One axial slice (183 of 289, counting up from the lowest) of a chest CT acquired at 120 kVp with the STANDARD kernel; the image is 391 mm wide and the slice is 1.25 mm thick.
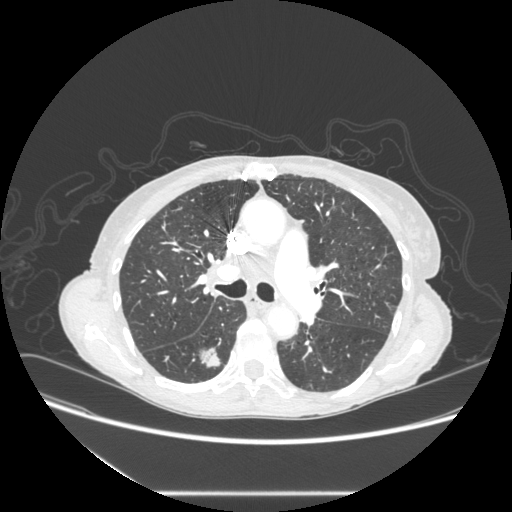
Pulmonary nodule, outlined by all four readers. Box on this slice left=199, top=348, right=222, bottom=368, the union of the readers' outlines on this slice; median longest diameter on this slice 18.9 mm (readers' outlines 18.2–19.5 mm). Ratings, median across the readers with their spread, for the whole nodule: median texture 4.5/5 (readers ranged 4/5 to 5/5 (solid)); margin 4/5 from all four readers; median sphericity 3/5 (ovoid) (readers ranged 3/5 (ovoid) to 5/5 (round)); calcification absent from all four readers; internal structure soft tissue from all four readers; subtlety 5/5 at the median of four readers, spread 4–5; malignancy likelihood 4.5/5 at the median of four readers, spread 3–5. Scale key (1–5): texture non-solid→solid, margin indistinct→circumscribed, sphericity linear→round, subtlety extremely subtle→obvious, malignancy likelihood highly unlikely→highly suspicious of cancer. Box edges are in pixels from the top-left corner of the image.